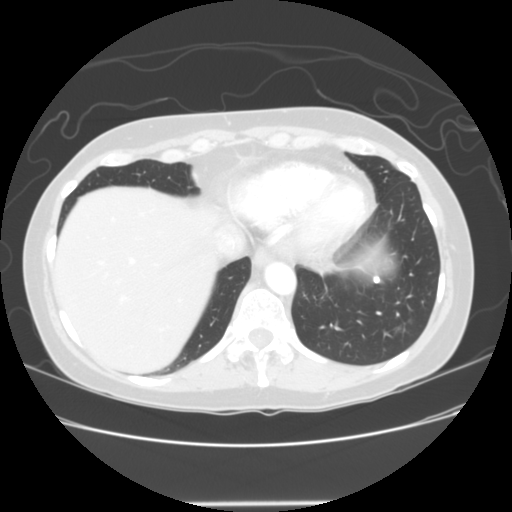
Axial chest CT slice 42 of 140 (counted from the lowest slice); tube voltage 120 kVp, convolution kernel STANDARD; slices 2.50 mm thick, image width 360 mm.
Pulmonary nodule at left=373, top=276, right=380, bottom=284 (box = the union of the readers' outlines on this slice), outlined by all four readers; longest diameter on this slice 5.5 mm on average over the four outlines (5.1–6.3 mm). The readers' prevailing ratings and who disagreed, for the whole nodule: texture 5/5 (solid), all four readers agreeing; margin 5/5 (circumscribed), all four readers agreeing; sphericity 5/5 (round) by three of four readers; the rest gave 4/5 (one); calcification solid calcification by three of four readers, absent (one); internal structure soft tissue, all four readers agreeing; subtlety 5/5 by three of four readers; the rest gave 3/5 (one); most readers (three of four) put malignancy likelihood at 1/5, others 2/5 (one). Scale key (1–5): texture non-solid→solid, margin indistinct→circumscribed, sphericity linear→round, subtlety extremely subtle→obvious, malignancy likelihood highly unlikely→highly suspicious of cancer. Box edges are in pixels from the top-left corner of the image.